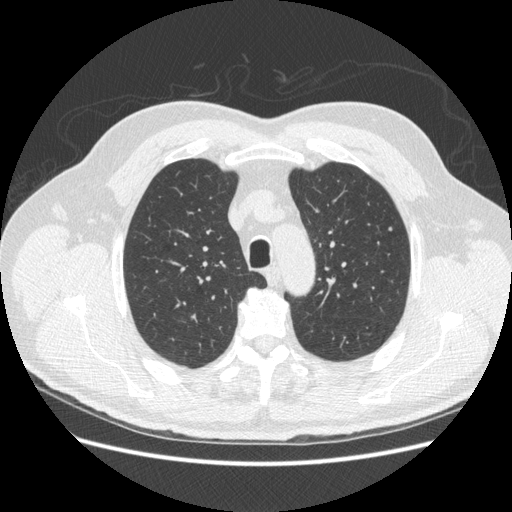
One axial slice (387 of 503, counting up from the lowest) of a chest CT acquired at 120 kVp with the STANDARD kernel; the image is 380 mm wide and the slice is 1.25 mm thick.
Pulmonary nodule outlined by one of the four readers; box left=387, top=226, right=393, bottom=232 (that reader's outline on this slice); longest diameter on this slice 5.4 mm. That reader's ratings, for the whole nodule: texture 4/5; margin 4/5; sphericity 2/5; calcification absent; internal structure soft tissue; subtlety 3/5; malignancy likelihood 4/5. Scale key (1–5): texture non-solid→solid, margin indistinct→circumscribed, sphericity linear→round, subtlety extremely subtle→obvious, malignancy likelihood highly unlikely→highly suspicious of cancer. Box edges are in pixels from the top-left corner of the image.